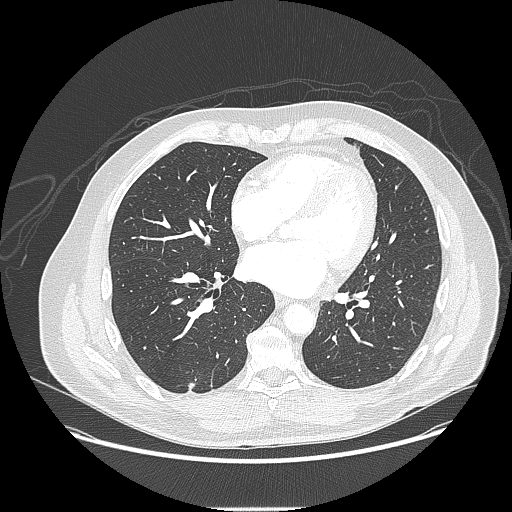
This is axial slice 81 of 214 (slice 1 is the lowest) of a chest CT; the image is 420 mm wide and the slice is 1.25 mm thick. Pulmonary nodule outlined by all four readers, two of them on this slice; box left=188, top=383, right=195, bottom=391 (the union of the readers' outlines on this slice); longest diameter on this slice 6.4 mm on average over the two outlines (5.3–7.6 mm). The readers' prevailing ratings and who disagreed, for the whole nodule: most readers (three of four) put texture at 5/5 (solid), others 4/5 (one); most readers (three of four) put margin at 4/5, others 1/5 (indistinct) (one); sphericity split among the readers: 2/5 (two), 3/5 (ovoid) (two); calcification absent, all four readers agreeing; internal structure soft tissue from all four readers; subtlety split among the readers: 4/5 (two), 5/5 (two); malignancy likelihood 4/5 by three of four readers; the rest gave 3/5 (one). Scale key (1–5): texture non-solid→solid, margin indistinct→circumscribed, sphericity linear→round, subtlety extremely subtle→obvious, malignancy likelihood highly unlikely→highly suspicious of cancer. Box edges are in pixels from the top-left corner of the image.
Tube voltage 120 kVp; convolution kernel LUNG.